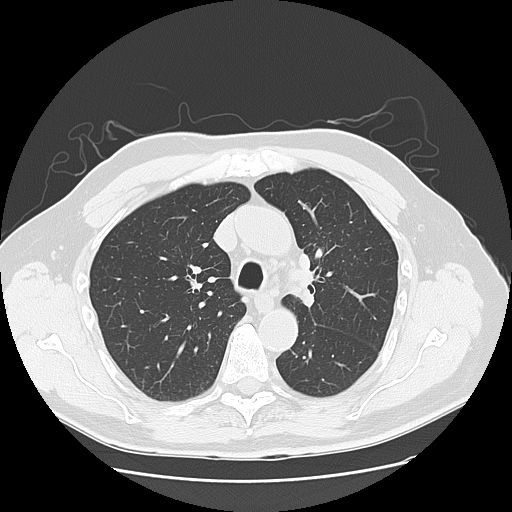
Slice 90/131 of a chest CT, counting up from the lowest; image width 370 mm, slice thickness 2.50 mm. This slice carries no reader outline of a nodule 3 mm or larger.
Acquired at 120 kVp and reconstructed with the LUNG kernel.